Chest CT, axial plane, 120 kVp, kernel STANDARD. Slice 51/144 from the bottom of the scan; thickness 2.50 mm; image width 340 mm.
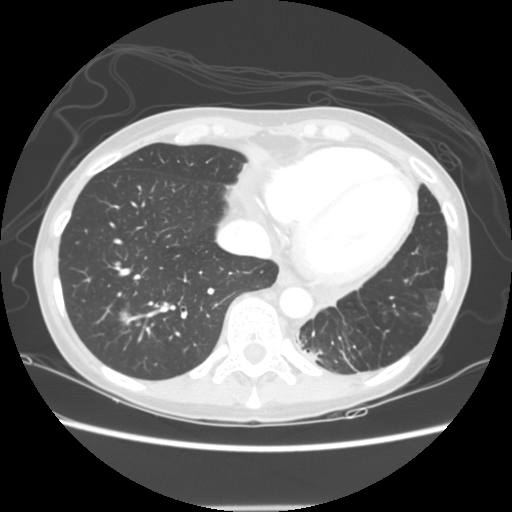
Pulmonary nodule at left=118, top=306, right=131, bottom=327 (box = the union of the readers' outlines on this slice), outlined by all four readers; median longest diameter on this slice 9.1 mm (readers' outlines 8.6–14.1 mm). Median ratings and the readers' spread, for the whole nodule: texture 5/5 (solid), all four readers agreeing; median margin 4.5/5 (readers ranged 4/5 to 5/5 (circumscribed)); sphericity 4/5 at the median of four readers, spread 3/5 (ovoid) to 5/5 (round); calcification absent, all four readers agreeing; internal structure soft tissue, all four readers agreeing; subtlety 5/5, all four readers agreeing; malignancy likelihood 4/5 at the median of four readers, spread 3–5. Scale key (1–5): texture non-solid→solid, margin indistinct→circumscribed, sphericity linear→round, subtlety extremely subtle→obvious, malignancy likelihood highly unlikely→highly suspicious of cancer. Box edges are in pixels from the top-left corner of the image.